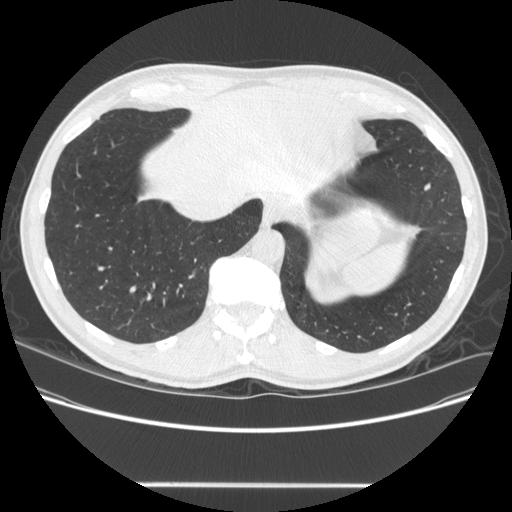
Slice 119/567 of a chest CT, counting up from the lowest; image width 380 mm, slice thickness 1.25 mm. Pulmonary nodule, outlined by all four readers. Box on this slice left=423, top=183, right=432, bottom=192, the union of the readers' outlines on this slice; the four outlines give a longest diameter on this slice between 6.8 and 7.3 mm. Ratings across the readers, for the whole nodule: texture 5/5 (solid) from all four readers; margin from 4/5 to 5/5 (circumscribed) across the four readers; sphericity from 2/5 to 3/5 (ovoid) across the four readers; calcification: absent (three), solid calcification (one); internal structure soft tissue from all four readers; subtlety from 3/5 to 4/5 across the four readers; malignancy likelihood 1–3/5 (the readers disagree). Scale key (1–5): texture non-solid→solid, margin indistinct→circumscribed, sphericity linear→round, subtlety extremely subtle→obvious, malignancy likelihood highly unlikely→highly suspicious of cancer. Box edges are in pixels from the top-left corner of the image.
Scan settings: 120 kVp, STANDARD reconstruction kernel.